Axial chest CT slice 119 of 250 (counted from the lowest slice); tube voltage 120 kVp, convolution kernel BONE; slices 1.25 mm thick, image width 300 mm.
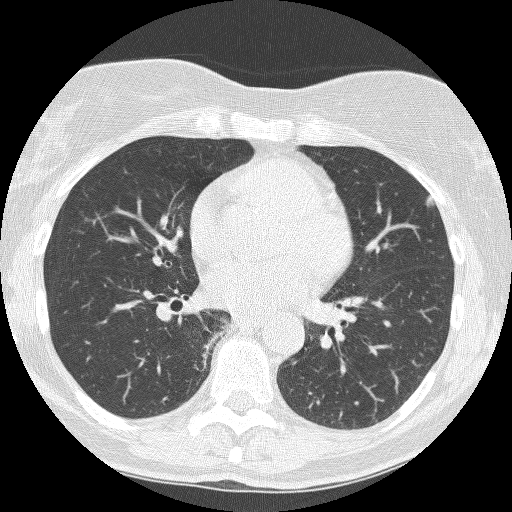
Pulmonary nodule at left=425, top=195, right=435, bottom=207 (box = the union of the readers' outlines on this slice), outlined by two of the four readers; median longest diameter on this slice 7.2 mm (readers' outlines 7.1–7.3 mm). Ratings, median across the readers with their spread, for the whole nodule: texture 4/5 at the median of two readers, spread 3/5 (part-solid) to 5/5 (solid); median margin 3.5/5 (readers ranged 2/5 to 5/5 (circumscribed)); median sphericity 3.5/5 (readers ranged 3/5 (ovoid) to 4/5); calcification absent, both readers agreeing; internal structure soft tissue from both readers; subtlety 4/5 from both readers; median malignancy likelihood 3.5/5 (readers ranged 3–4). Scale key (1–5): texture non-solid→solid, margin indistinct→circumscribed, sphericity linear→round, subtlety extremely subtle→obvious, malignancy likelihood highly unlikely→highly suspicious of cancer. Box edges are in pixels from the top-left corner of the image.